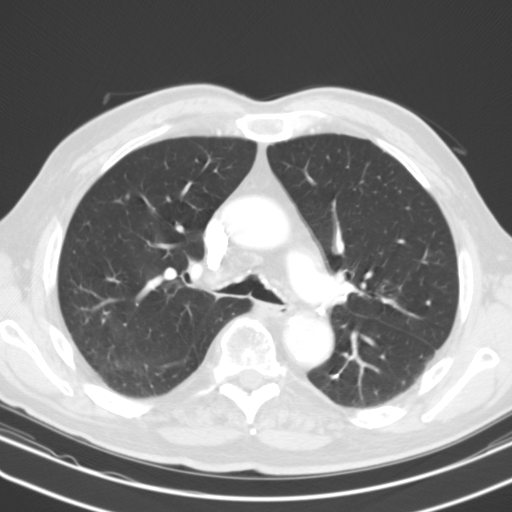
Axial chest CT slice 83 of 127 (counted from the lowest slice); 3.00 mm thick, image width 342 mm. Pulmonary nodule outlined by two of the four readers; box left=331, top=374, right=340, bottom=378 (the union of the readers' outlines on this slice); longest diameter on this slice 5.2 mm on average over the two outlines (5.1–5.4 mm). Ratings, by the readers' most common answer with dissent counted, for the whole nodule: texture 5/5 (solid) from both readers; margin split among the readers: 4/5 (one), 5/5 (circumscribed) (one); sphericity split among the readers: 3/5 (ovoid) (one), 4/5 (one); calcification solid calcification, both readers agreeing; internal structure soft tissue, both readers agreeing; subtlety split among the readers: 4/5 (one), 5/5 (one); malignancy likelihood 1/5 from both readers. Scale key (1–5): texture non-solid→solid, margin indistinct→circumscribed, sphericity linear→round, subtlety extremely subtle→obvious, malignancy likelihood highly unlikely→highly suspicious of cancer. Box edges are in pixels from the top-left corner of the image.
Tube voltage 130 kVp; convolution kernel B31s.